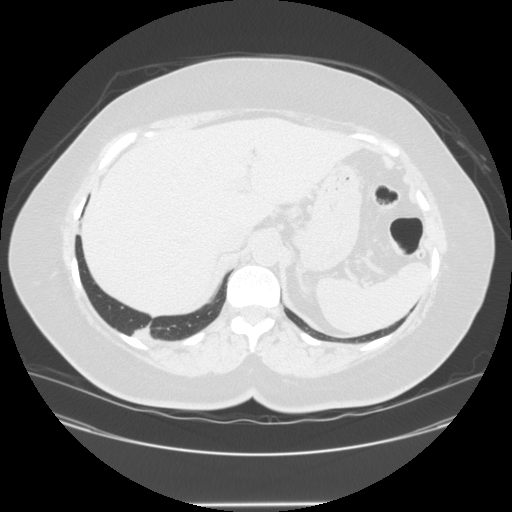
One axial slice (41 of 150, counting up from the lowest) of a chest CT acquired at 120 kVp with the STANDARD kernel; the image is 420 mm wide and the slice is 2.50 mm thick.
Pulmonary nodule, outlined by three of the four readers, two of them on this slice. Box on this slice left=132, top=325, right=148, bottom=336, the union of the readers' outlines on this slice; median longest diameter on this slice 13.4 mm (readers' outlines 12.5–14.3 mm). Median ratings and the readers' spread, for the whole nodule: texture 5/5 (solid), all three readers agreeing; median margin 4/5 (readers ranged 2/5 to 4/5); median sphericity 4/5 (readers ranged 3/5 (ovoid) to 5/5 (round)); calcification absent from all three readers; internal structure soft tissue, all three readers agreeing; subtlety 5/5, all three readers agreeing; malignancy likelihood 5/5 from all three readers. Scale key (1–5): texture non-solid→solid, margin indistinct→circumscribed, sphericity linear→round, subtlety extremely subtle→obvious, malignancy likelihood highly unlikely→highly suspicious of cancer. Box edges are in pixels from the top-left corner of the image.